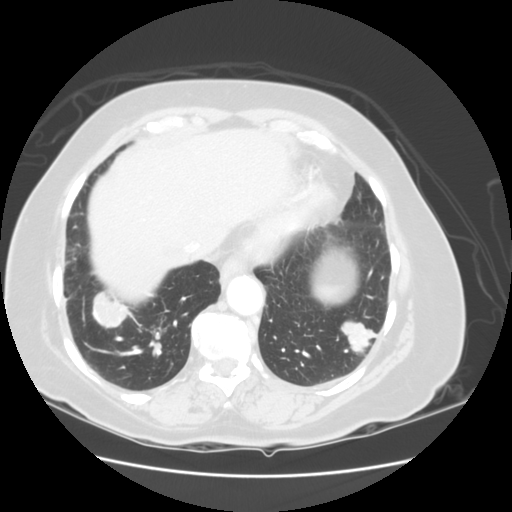
Axial slice 29 of 114 of a chest CT (slice 1 is the lowest), reconstructed with the STANDARD kernel at 120 kVp; 2.50 mm slice thickness and 360 mm image width.
Two pulmonary nodules on this slice, listed from the image's left to its right. (1) Pulmonary nodule at left=92, top=290, right=130, bottom=328 (box = the union of the readers' outlines on this slice), outlined by three of the four readers; median longest diameter on this slice 27.3 mm (readers' outlines 26.5–29.0 mm). Ratings, median across the readers with their spread, for the whole nodule: texture 5/5 (solid), all three readers agreeing; margin 4/5 at the median of three readers, spread 4/5 to 5/5 (circumscribed); median sphericity 3/5 (ovoid) (readers ranged 3/5 (ovoid) to 4/5); calcification absent, all three readers agreeing; internal structure soft tissue from all three readers; subtlety 5/5, all three readers agreeing; median malignancy likelihood 5/5 (readers ranged 3–5). (2) Pulmonary nodule outlined by two of the four readers; box left=338, top=319, right=378, bottom=352 (the union of the readers' outlines on this slice); longest diameter on this slice 26.9–28.8 mm across the two outlines. The readers' ratings, as ranges where they differ, for the whole nodule: texture 5/5 (solid), both readers agreeing; margin 4/5 from both readers; sphericity 3/5 (ovoid), both readers agreeing; calcification absent, both readers agreeing; internal structure soft tissue, both readers agreeing; subtlety 5/5 from both readers; malignancy likelihood 5/5, both readers agreeing. Scale key (1–5): texture non-solid→solid, margin indistinct→circumscribed, sphericity linear→round, subtlety extremely subtle→obvious, malignancy likelihood highly unlikely→highly suspicious of cancer. Box edges are in pixels from the top-left corner of the image.